Axial slice 376 of 452 of a chest CT (slice 1 is the lowest), reconstructed with the STANDARD kernel at 120 kVp; 1.25 mm slice thickness and 360 mm image width.
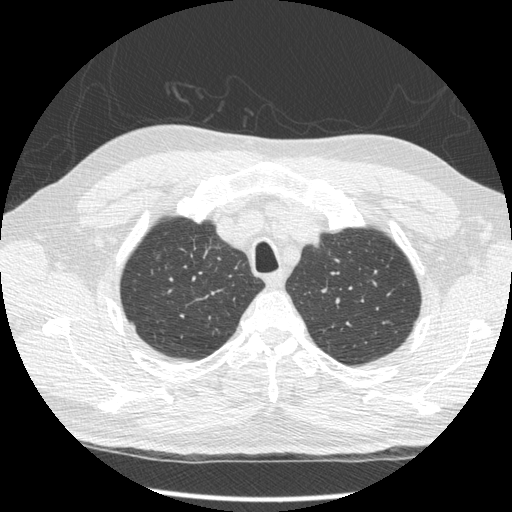
Pulmonary nodule at left=157, top=255, right=160, bottom=258 (box = the one reader's outline on this slice), outlined by three of the four readers, one of them on this slice; longest diameter on this slice 3.0 mm. Ratings, by the readers' most common answer with dissent counted, for the whole nodule: most readers (two of three) put texture at 1/5 (non-solid), others 4/5 (one); margin 2/5 by two of three readers; the rest gave 3/5 (one); sphericity split among the readers: 3/5 (ovoid) (one), 4/5 (one), 5/5 (round) (one); calcification absent, all three readers agreeing; internal structure soft tissue from all three readers; subtlety 1/5 by two of three readers; the rest gave 4/5 (one); most readers (two of three) put malignancy likelihood at 3/5, others 5/5 (one). Scale key (1–5): texture non-solid→solid, margin indistinct→circumscribed, sphericity linear→round, subtlety extremely subtle→obvious, malignancy likelihood highly unlikely→highly suspicious of cancer. Box edges are in pixels from the top-left corner of the image.